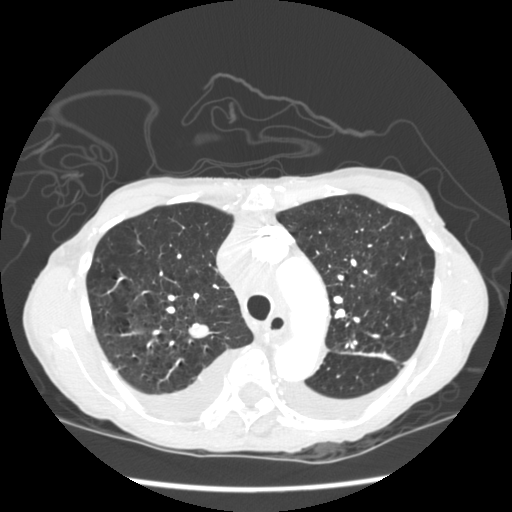
Axial slice 166 of 233 of a chest CT (slice 1 is the lowest), reconstructed with the STANDARD kernel at 120 kVp; 1.25 mm slice thickness and 340 mm image width.
Pulmonary nodule, outlined by all four readers. Box on this slice left=187, top=323, right=209, bottom=338, the union of the readers' outlines on this slice; the four outlines give a longest diameter on this slice between 13.5 and 14.8 mm. Ratings across the readers, for the whole nodule: texture 5/5 (solid), all four readers agreeing; margin from 4/5 to 5/5 (circumscribed) across the four readers; sphericity from 3/5 (ovoid) to 4/5 across the four readers; calcification absent, all four readers agreeing; internal structure soft tissue, all four readers agreeing; subtlety from 4/5 to 5/5 across the four readers; malignancy likelihood rated between 2 and 4 out of 5 by the four readers. Scale key (1–5): texture non-solid→solid, margin indistinct→circumscribed, sphericity linear→round, subtlety extremely subtle→obvious, malignancy likelihood highly unlikely→highly suspicious of cancer. Box edges are in pixels from the top-left corner of the image.